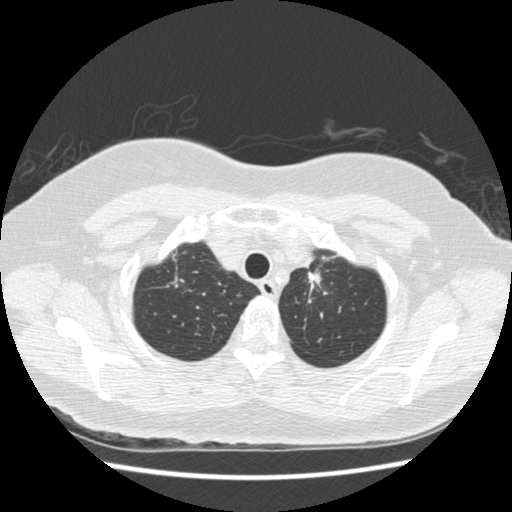
Axial chest CT slice 375 of 445 (counted from the lowest slice); tube voltage 120 kVp, convolution kernel STANDARD; slices 1.25 mm thick, image width 330 mm.
Pulmonary nodule, outlined by one of the four readers. Box on this slice left=309, top=273, right=321, bottom=290, that reader's outline on this slice; longest diameter on this slice 11.6 mm. Ratings by that reader, for the whole nodule: texture 5/5 (solid); margin 2/5; sphericity 2/5; calcification absent; internal structure soft tissue; subtlety 5/5; malignancy likelihood 4/5. Scale key (1–5): texture non-solid→solid, margin indistinct→circumscribed, sphericity linear→round, subtlety extremely subtle→obvious, malignancy likelihood highly unlikely→highly suspicious of cancer. Box edges are in pixels from the top-left corner of the image.